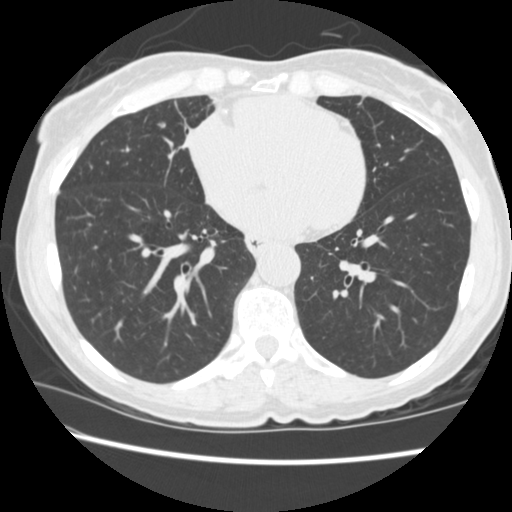
Axial chest CT slice 210 of 519 (counted from the lowest slice); tube voltage 120 kVp, convolution kernel STANDARD; slices 1.25 mm thick, image width 320 mm.
Pulmonary nodule, outlined by two of the four readers. Box on this slice left=157, top=122, right=166, bottom=129, the union of the readers' outlines on this slice; median longest diameter on this slice 5.3 mm (readers' outlines 4.8–5.9 mm). Ratings, median across the readers with their spread, for the whole nodule: texture 5/5 (solid), both readers agreeing; margin 4/5 from both readers; sphericity 4/5, both readers agreeing; calcification absent, both readers agreeing; internal structure soft tissue from both readers; subtlety 2.5/5 at the median of two readers, spread 2–3; malignancy likelihood 3.5/5 at the median of two readers, spread 3–4. Scale key (1–5): texture non-solid→solid, margin indistinct→circumscribed, sphericity linear→round, subtlety extremely subtle→obvious, malignancy likelihood highly unlikely→highly suspicious of cancer. Box edges are in pixels from the top-left corner of the image.